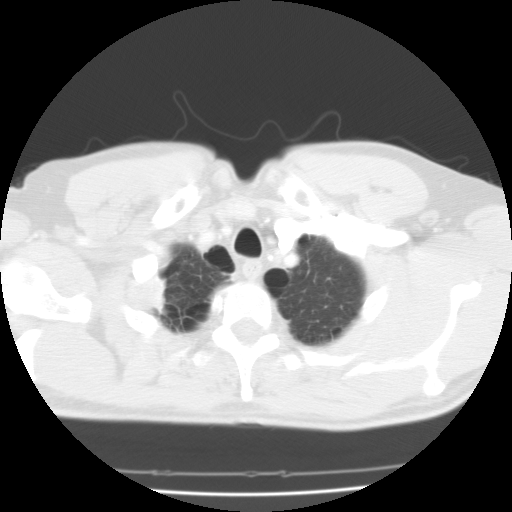
Chest CT, axial plane, 135 kVp, kernel FC01. Slice 92/102 from the bottom of the scan; thickness 3.00 mm; image width 331 mm.
Pulmonary nodule at left=145, top=273, right=168, bottom=316 (box = the union of the readers' outlines on this slice), outlined by two of the four readers; longest diameter on this slice 24.2–28.6 mm across the two outlines. The readers' ratings, as ranges where they differ, for the whole nodule: texture 5/5 (solid) from both readers; margin from 1/5 (indistinct) to 4/5 across the two readers; sphericity from 3/5 (ovoid) to 4/5 across the two readers; calcification absent, both readers agreeing; internal structure soft tissue, both readers agreeing; subtlety rated between 3 and 5 out of 5 by the two readers; malignancy likelihood from 1/5 to 4/5 across the two readers. Scale key (1–5): texture non-solid→solid, margin indistinct→circumscribed, sphericity linear→round, subtlety extremely subtle→obvious, malignancy likelihood highly unlikely→highly suspicious of cancer. Box edges are in pixels from the top-left corner of the image.